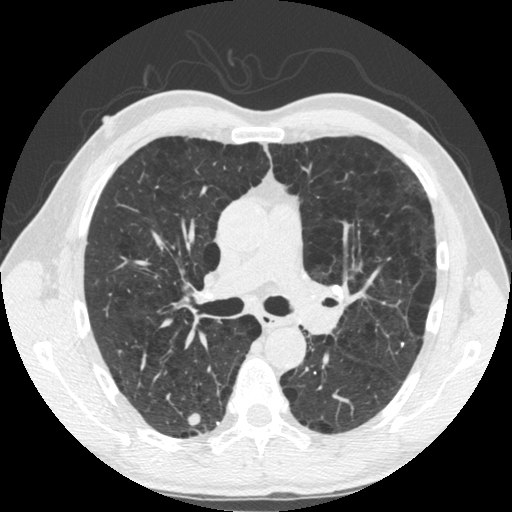
Axial chest CT slice 320 of 535 (counted from the lowest slice); tube voltage 120 kVp, convolution kernel STANDARD; slices 1.25 mm thick, image width 340 mm.
Pulmonary nodule at left=188, top=413, right=201, bottom=426 (box = the union of the readers' outlines on this slice), outlined by all four readers; longest diameter on this slice 9.0–9.8 mm across the four outlines. The readers' ratings, as ranges where they differ, for the whole nodule: texture 5/5 (solid) from all four readers; margin 5/5 (circumscribed), all four readers agreeing; sphericity from 3/5 (ovoid) to 5/5 (round) across the four readers; calcification: absent (three), laminated calcification (one); internal structure soft tissue, all four readers agreeing; subtlety 5/5 from all four readers; malignancy likelihood from 1/5 to 5/5 across the four readers. Scale key (1–5): texture non-solid→solid, margin indistinct→circumscribed, sphericity linear→round, subtlety extremely subtle→obvious, malignancy likelihood highly unlikely→highly suspicious of cancer. Box edges are in pixels from the top-left corner of the image.